Axial chest CT slice 243 of 474 (counted from the lowest slice); tube voltage 120 kVp, convolution kernel STANDARD; slices 1.25 mm thick, image width 330 mm.
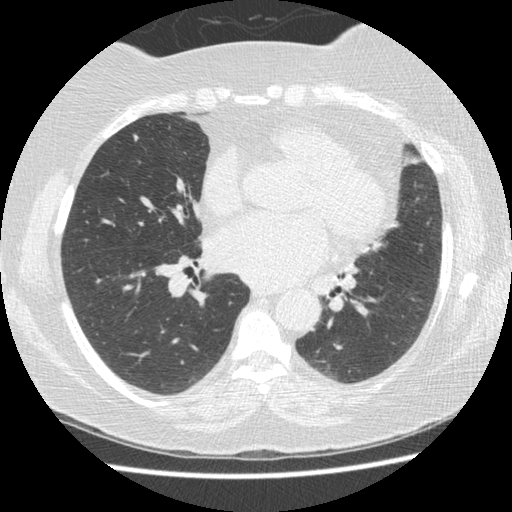
Pulmonary nodule outlined by two of the four readers; box left=133, top=134, right=139, bottom=141 (the union of the readers' outlines on this slice); longest diameter on this slice 5.1 mm on average over the two outlines (4.9–5.2 mm). The readers' prevailing ratings and who disagreed, for the whole nodule: texture split among the readers: 2/5 (one), 5/5 (solid) (one); margin 4/5 from both readers; sphericity 3/5 (ovoid), both readers agreeing; calcification absent, both readers agreeing; internal structure soft tissue from both readers; subtlety split among the readers: 3/5 (one), 4/5 (one); malignancy likelihood split among the readers: 3/5 (one), 5/5 (one). Scale key (1–5): texture non-solid→solid, margin indistinct→circumscribed, sphericity linear→round, subtlety extremely subtle→obvious, malignancy likelihood highly unlikely→highly suspicious of cancer. Box edges are in pixels from the top-left corner of the image.